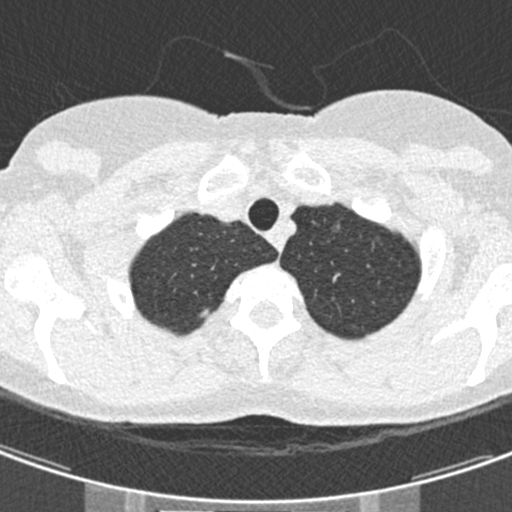
Chest CT, axial plane, 120 kVp, kernel B30f. Slice 388/429 from the bottom of the scan; thickness 0.75 mm; image width 275 mm.
Pulmonary nodule, outlined by one of the four readers. Box on this slice left=331, top=221, right=341, bottom=233, that reader's outline on this slice; longest diameter on this slice 7.0 mm. That reader's ratings, for the whole nodule: texture 1/5 (non-solid); margin 1/5 (indistinct); sphericity 4/5; calcification absent; internal structure soft tissue; subtlety 1/5; malignancy likelihood 3/5. Scale key (1–5): texture non-solid→solid, margin indistinct→circumscribed, sphericity linear→round, subtlety extremely subtle→obvious, malignancy likelihood highly unlikely→highly suspicious of cancer. Box edges are in pixels from the top-left corner of the image.